One axial slice (244 of 416, counting up from the lowest) of a chest CT acquired at 120 kVp with the B70f kernel; the image is 370 mm wide and the slice is 2.00 mm thick.
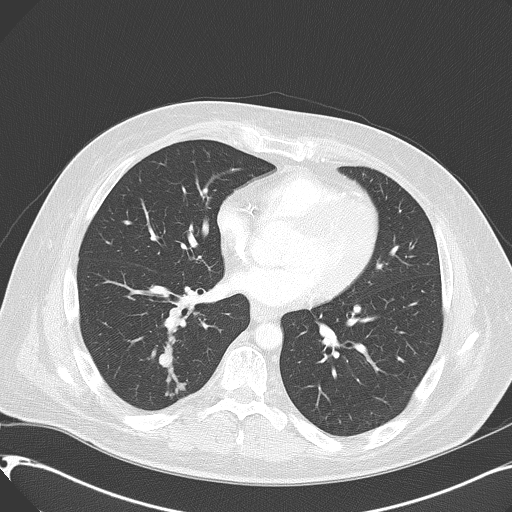
Pulmonary nodule at left=159, top=354, right=173, bottom=367 (box = the union of the readers' outlines on this slice), outlined by two of the four readers; longest diameter on this slice 11.0 mm on average over the two outlines (11.0 mm). Ratings, by the readers' most common answer with dissent counted, for the whole nodule: texture 5/5 (solid), both readers agreeing; margin split among the readers: 4/5 (one), 5/5 (circumscribed) (one); sphericity 4/5 from both readers; calcification absent, both readers agreeing; internal structure soft tissue, both readers agreeing; subtlety split among the readers: 4/5 (one), 5/5 (one); malignancy likelihood split among the readers: 4/5 (one), 5/5 (one). Scale key (1–5): texture non-solid→solid, margin indistinct→circumscribed, sphericity linear→round, subtlety extremely subtle→obvious, malignancy likelihood highly unlikely→highly suspicious of cancer. Box edges are in pixels from the top-left corner of the image.